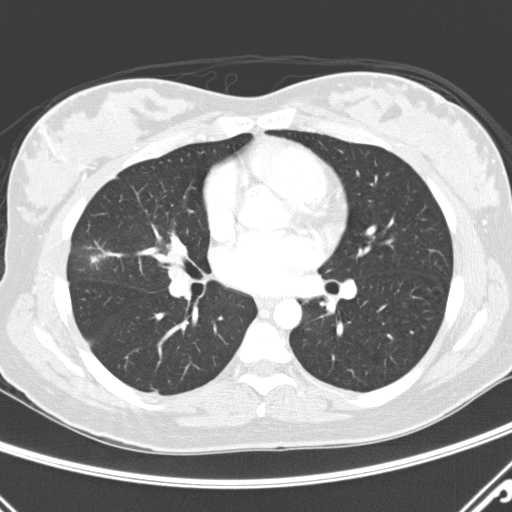
Axial slice 152 of 290 of a chest CT (slice 1 is the lowest), reconstructed with the D kernel at 120 kVp; 2.00 mm slice thickness and 332 mm image width.
Pulmonary nodule, outlined by all four readers. Box on this slice left=88, top=247, right=121, bottom=264, the union of the readers' outlines on this slice; longest diameter on this slice 10.2 mm on average over the four outlines (5.6–21.5 mm). The readers' prevailing ratings and who disagreed, for the whole nodule: texture split among the readers: 3/5 (part-solid) (two), 5/5 (solid) (two); margin 1/5 (indistinct) by two of four readers; the rest gave 2/5 (one), 3/5 (one); sphericity 3/5 (ovoid) by two of four readers; the rest gave 2/5 (one), 4/5 (one); calcification absent from all four readers; internal structure soft tissue, all four readers agreeing; subtlety 5/5 from all four readers; malignancy likelihood split among the readers: 3/5 (two), 5/5 (two). Scale key (1–5): texture non-solid→solid, margin indistinct→circumscribed, sphericity linear→round, subtlety extremely subtle→obvious, malignancy likelihood highly unlikely→highly suspicious of cancer. Box edges are in pixels from the top-left corner of the image.